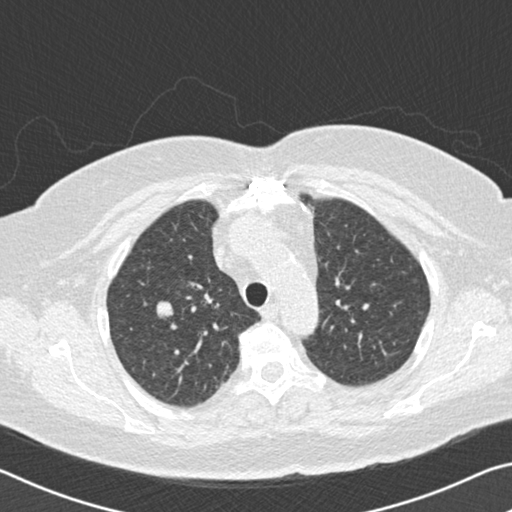
Axial chest CT slice 130 of 167 (counted from the lowest slice); 2.00 mm thick, image width 340 mm. Pulmonary nodule, outlined by all four readers. Box on this slice left=156, top=300, right=173, bottom=320, the union of the readers' outlines on this slice; median longest diameter on this slice 13.6 mm (readers' outlines 11.7–14.0 mm). Median ratings and the readers' spread, for the whole nodule: texture 5/5 (solid), all four readers agreeing; margin 4/5 at the median of four readers, spread 4/5 to 5/5 (circumscribed); median sphericity 4.5/5 (readers ranged 3/5 (ovoid) to 5/5 (round)); calcification absent from all four readers; internal structure soft tissue from all four readers; subtlety 5/5 at the median of four readers, spread 4–5; malignancy likelihood 4/5 at the median of four readers, spread 3–5. Scale key (1–5): texture non-solid→solid, margin indistinct→circumscribed, sphericity linear→round, subtlety extremely subtle→obvious, malignancy likelihood highly unlikely→highly suspicious of cancer. Box edges are in pixels from the top-left corner of the image.
Tube voltage 120 kVp; convolution kernel B30f.